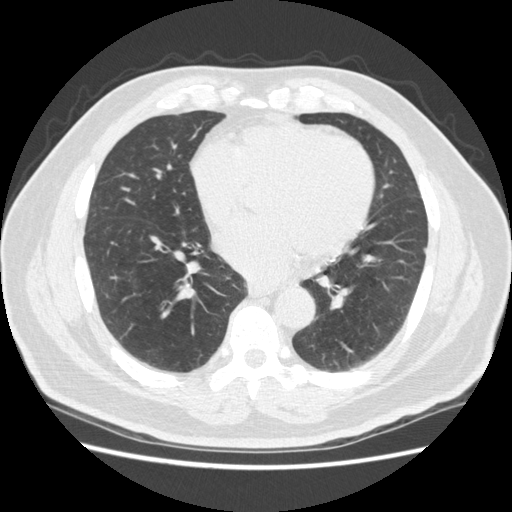
Slice 191/465 of a chest CT, counting up from the lowest; image width 360 mm, slice thickness 1.25 mm. Pulmonary nodule, outlined by one of the four readers. Box on this slice left=423, top=248, right=426, bottom=253, that reader's outline on this slice; longest diameter on this slice 3.8 mm. Ratings by that reader, for the whole nodule: texture 5/5 (solid); margin 5/5 (circumscribed); sphericity 3/5 (ovoid); calcification absent; internal structure soft tissue; subtlety 4/5; malignancy likelihood 2/5. Scale key (1–5): texture non-solid→solid, margin indistinct→circumscribed, sphericity linear→round, subtlety extremely subtle→obvious, malignancy likelihood highly unlikely→highly suspicious of cancer. Box edges are in pixels from the top-left corner of the image.
Scan settings: 120 kVp, STANDARD reconstruction kernel.